One axial slice (75 of 115, counting up from the lowest) of a chest CT acquired at 130 kVp with the B31s kernel; the image is 298 mm wide and the slice is 3.00 mm thick.
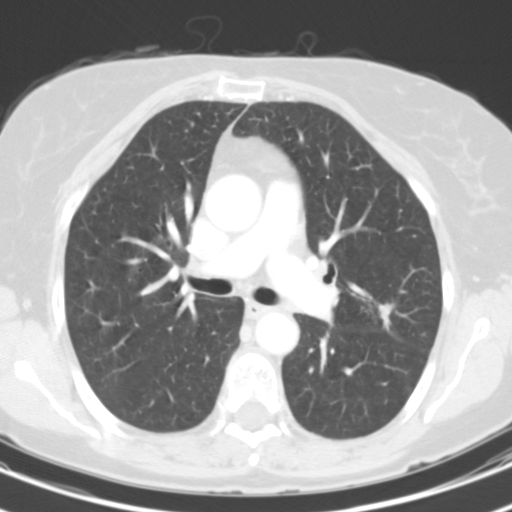
Pulmonary nodule outlined by all four readers; box left=378, top=303, right=396, bottom=331 (the union of the readers' outlines on this slice); longest diameter on this slice 14.7–17.2 mm across the four outlines. Ratings across the readers, for the whole nodule: texture from 3/5 (part-solid) to 5/5 (solid) across the four readers; margin from 2/5 to 3/5 across the four readers; sphericity from 2/5 to 3/5 (ovoid) across the four readers; calcification absent, all four readers agreeing; internal structure soft tissue, all four readers agreeing; subtlety 4–5/5 (the readers disagree); malignancy likelihood from 3/5 to 5/5 across the four readers. Scale key (1–5): texture non-solid→solid, margin indistinct→circumscribed, sphericity linear→round, subtlety extremely subtle→obvious, malignancy likelihood highly unlikely→highly suspicious of cancer. Box edges are in pixels from the top-left corner of the image.